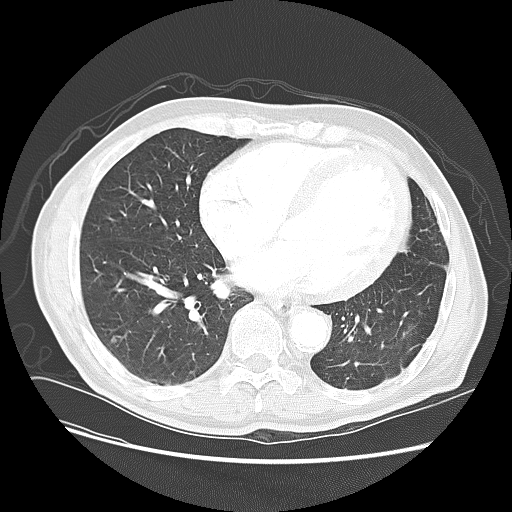
Chest CT, axial plane, 120 kVp, kernel LUNG. Slice 54/133 from the bottom of the scan; thickness 2.50 mm; image width 380 mm.
Pulmonary nodule, outlined by two of the four readers, one of them on this slice. Box on this slice left=111, top=338, right=116, bottom=342, the one reader's outline on this slice; longest diameter on this slice 4.3 mm. Ratings, by the readers' most common answer with dissent counted, for the whole nodule: texture split among the readers: 3/5 (part-solid) (one), 5/5 (solid) (one); margin 4/5 from both readers; sphericity 5/5 (round), both readers agreeing; calcification absent from both readers; internal structure soft tissue, both readers agreeing; subtlety split among the readers: 2/5 (one), 5/5 (one); malignancy likelihood 2/5, both readers agreeing. Scale key (1–5): texture non-solid→solid, margin indistinct→circumscribed, sphericity linear→round, subtlety extremely subtle→obvious, malignancy likelihood highly unlikely→highly suspicious of cancer. Box edges are in pixels from the top-left corner of the image.